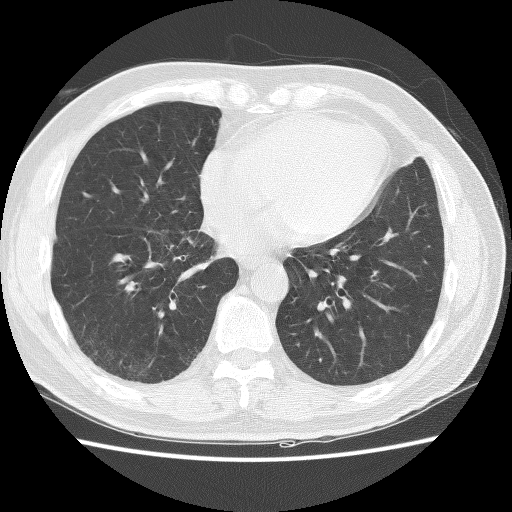
This is axial slice 55 of 129 (slice 1 is the lowest) of a chest CT; the image is 330 mm wide and the slice is 2.50 mm thick. This slice carries no reader outline of a nodule 3 mm or larger.
Tube voltage 140 kVp; convolution kernel BONE.